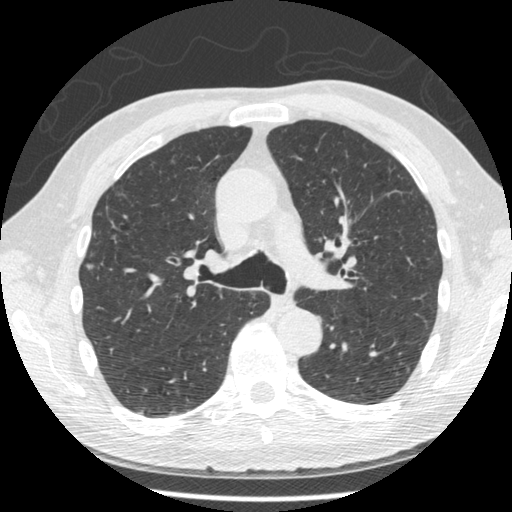
Axial chest CT slice 308 of 481 (counted from the lowest slice); 1.25 mm thick, image width 340 mm. Pulmonary nodule, outlined by one of the four readers. Box on this slice left=85, top=263, right=93, bottom=271, that reader's outline on this slice; longest diameter on this slice 5.9 mm. Ratings by that reader, for the whole nodule: texture 4/5; margin 5/5 (circumscribed); sphericity 4/5; calcification absent; internal structure soft tissue; subtlety 4/5; malignancy likelihood 4/5. Scale key (1–5): texture non-solid→solid, margin indistinct→circumscribed, sphericity linear→round, subtlety extremely subtle→obvious, malignancy likelihood highly unlikely→highly suspicious of cancer. Box edges are in pixels from the top-left corner of the image.
Scan settings: 120 kVp, STANDARD reconstruction kernel.